Axial chest CT slice 324 of 535 (counted from the lowest slice); tube voltage 120 kVp, convolution kernel STANDARD; slices 1.25 mm thick, image width 340 mm.
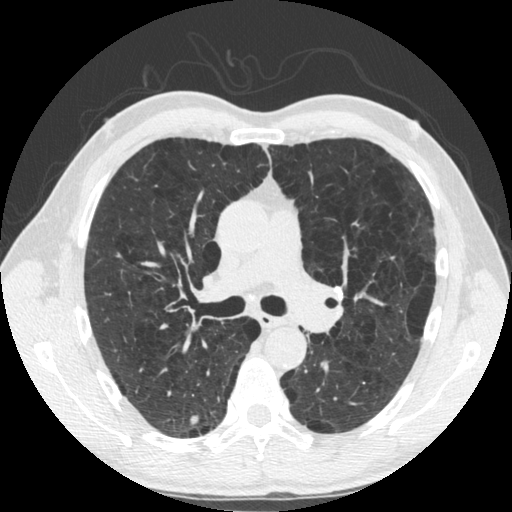
Pulmonary nodule outlined by all four readers; box left=189, top=415, right=199, bottom=426 (the union of the readers' outlines on this slice); median longest diameter on this slice 7.0 mm (readers' outlines 6.6–8.3 mm). Ratings, median across the readers with their spread, for the whole nodule: texture 5/5 (solid), all four readers agreeing; margin 5/5 (circumscribed) from all four readers; median sphericity 4.5/5 (readers ranged 3/5 (ovoid) to 5/5 (round)); calcification: absent (three), laminated calcification (one); internal structure soft tissue from all four readers; subtlety 5/5, all four readers agreeing; median malignancy likelihood 2.5/5 (readers ranged 1–5). Scale key (1–5): texture non-solid→solid, margin indistinct→circumscribed, sphericity linear→round, subtlety extremely subtle→obvious, malignancy likelihood highly unlikely→highly suspicious of cancer. Box edges are in pixels from the top-left corner of the image.